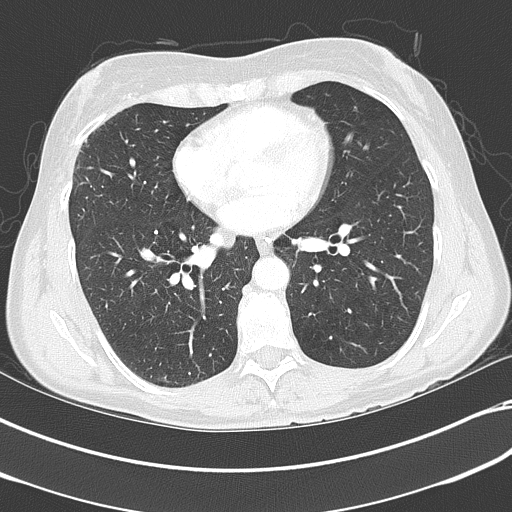
Chest CT, axial plane, 120 kVp, kernel B70f. Slice 177/351 from the bottom of the scan; thickness 2.00 mm; image width 329 mm.
Pulmonary nodule outlined by two of the four readers; box left=154, top=230, right=158, bottom=234 (the union of the readers' outlines on this slice); longest diameter on this slice 3.4 mm on average over the two outlines (3.2–3.6 mm). Ratings, by the readers' most common answer with dissent counted, for the whole nodule: texture 5/5 (solid), both readers agreeing; margin split among the readers: 4/5 (one), 5/5 (circumscribed) (one); sphericity split among the readers: 4/5 (one), 5/5 (round) (one); calcification split among the readers: solid calcification (one), absent (one); internal structure soft tissue, both readers agreeing; subtlety 4/5, both readers agreeing; malignancy likelihood split among the readers: 1/5 (one), 2/5 (one). Scale key (1–5): texture non-solid→solid, margin indistinct→circumscribed, sphericity linear→round, subtlety extremely subtle→obvious, malignancy likelihood highly unlikely→highly suspicious of cancer. Box edges are in pixels from the top-left corner of the image.